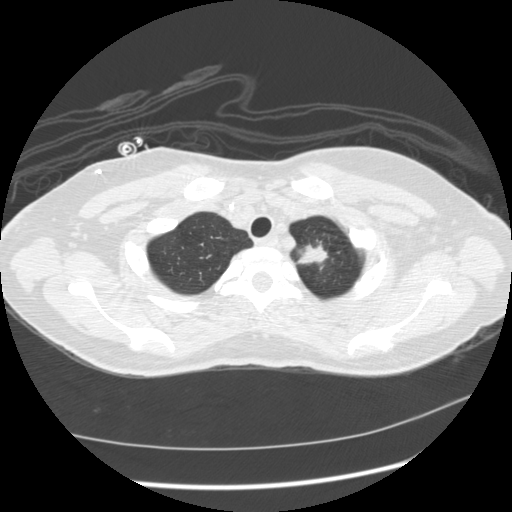
This is axial slice 179 of 209 (slice 1 is the lowest) of a chest CT; the image is 355 mm wide and the slice is 1.25 mm thick. Pulmonary nodule at left=296, top=241, right=329, bottom=266 (box = the union of the readers' outlines on this slice), outlined by all four readers; longest diameter on this slice 20.2–24.2 mm across the four outlines. Ratings across the readers, for the whole nodule: texture from 4/5 to 5/5 (solid) across the four readers; margin from 3/5 to 4/5 across the four readers; sphericity from 2/5 to 5/5 (round) across the four readers; calcification absent from all four readers; internal structure soft tissue, all four readers agreeing; subtlety 5/5 from all four readers; malignancy likelihood from 3/5 to 5/5 across the four readers. Scale key (1–5): texture non-solid→solid, margin indistinct→circumscribed, sphericity linear→round, subtlety extremely subtle→obvious, malignancy likelihood highly unlikely→highly suspicious of cancer. Box edges are in pixels from the top-left corner of the image.
Scan settings: 120 kVp, STANDARD reconstruction kernel.